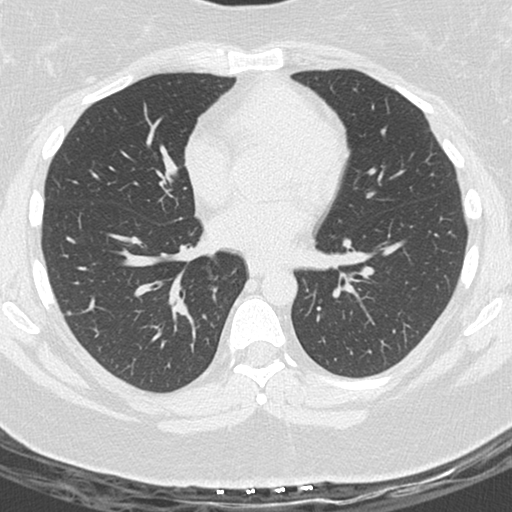
Slice 123/250 of a chest CT, counting up from the lowest; image width 290 mm, slice thickness 1.00 mm. Pulmonary nodule at left=65, top=311, right=72, bottom=316 (box = the union of the readers' outlines on this slice), outlined by three of the four readers; longest diameter on this slice 3.2 mm on average over the three outlines (2.4–3.8 mm). The readers' prevailing ratings and who disagreed, for the whole nodule: texture 5/5 (solid) by two of three readers; the rest gave 4/5 (one); most readers (two of three) put margin at 4/5, others 3/5 (one); sphericity 4/5 by two of three readers; the rest gave 5/5 (round) (one); calcification absent from all three readers; internal structure soft tissue, all three readers agreeing; subtlety split among the readers: 2/5 (one), 3/5 (one), 4/5 (one); malignancy likelihood 3/5 by two of three readers; the rest gave 4/5 (one). Scale key (1–5): texture non-solid→solid, margin indistinct→circumscribed, sphericity linear→round, subtlety extremely subtle→obvious, malignancy likelihood highly unlikely→highly suspicious of cancer. Box edges are in pixels from the top-left corner of the image.
Scan settings: 120 kVp, B45f reconstruction kernel.